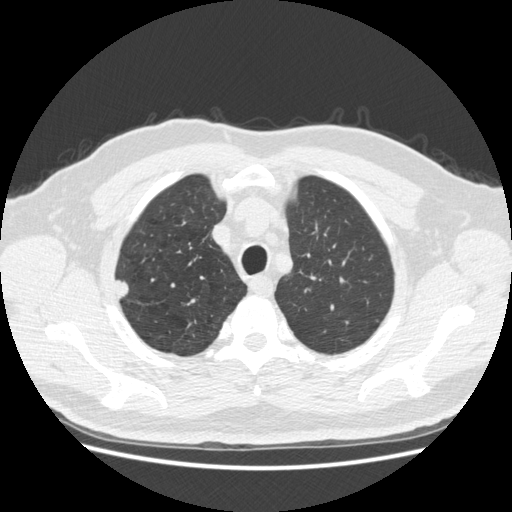
Slice 382/465 of a chest CT, counting up from the lowest; image width 360 mm, slice thickness 1.25 mm. Pulmonary nodule at left=113, top=279, right=130, bottom=300 (box = the union of the readers' outlines on this slice), outlined by all four readers; the four outlines give a longest diameter on this slice between 12.0 and 14.9 mm. Ratings across the readers, for the whole nodule: texture 5/5 (solid) from all four readers; margin from 4/5 to 5/5 (circumscribed) across the four readers; sphericity from 3/5 (ovoid) to 5/5 (round) across the four readers; calcification absent, all four readers agreeing; internal structure soft tissue from all four readers; subtlety from 4/5 to 5/5 across the four readers; malignancy likelihood rated between 2 and 5 out of 5 by the four readers. Scale key (1–5): texture non-solid→solid, margin indistinct→circumscribed, sphericity linear→round, subtlety extremely subtle→obvious, malignancy likelihood highly unlikely→highly suspicious of cancer. Box edges are in pixels from the top-left corner of the image.
Tube voltage 120 kVp; convolution kernel STANDARD.